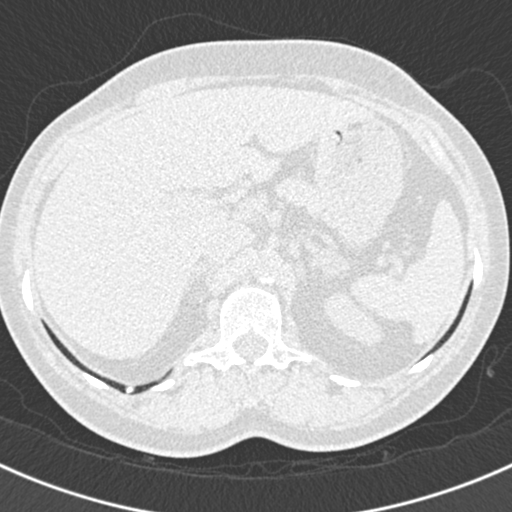
Axial slice 21 of 193 of a chest CT (slice 1 is the lowest), reconstructed with the B30f kernel at 120 kVp; 2.00 mm slice thickness and 310 mm image width.
Pulmonary nodule, outlined by one of the four readers. Box on this slice left=127, top=387, right=132, bottom=392, that reader's outline on this slice; longest diameter on this slice 3.9 mm. That reader's ratings, for the whole nodule: texture 5/5 (solid); margin 5/5 (circumscribed); sphericity 5/5 (round); calcification solid calcification; internal structure soft tissue; subtlety 5/5; malignancy likelihood 1/5. Scale key (1–5): texture non-solid→solid, margin indistinct→circumscribed, sphericity linear→round, subtlety extremely subtle→obvious, malignancy likelihood highly unlikely→highly suspicious of cancer. Box edges are in pixels from the top-left corner of the image.